Chest CT, axial plane, 120 kVp, kernel C. Slice 188/350 from the bottom of the scan; thickness 1.50 mm; image width 371 mm.
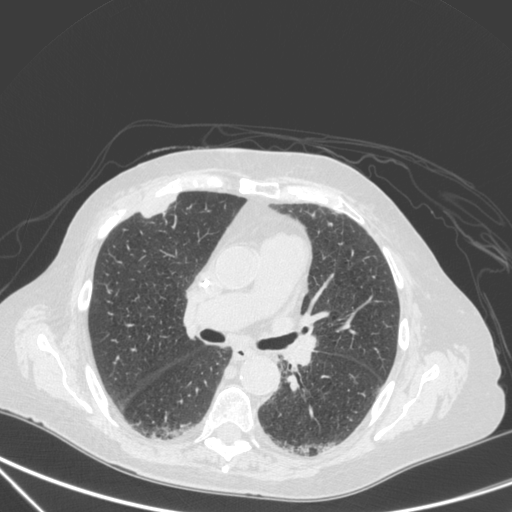
Pulmonary nodule outlined by one of the four readers; box left=142, top=197, right=176, bottom=218 (that reader's outline on this slice); longest diameter on this slice 27.9 mm. That reader's ratings, for the whole nodule: texture 5/5 (solid); margin 4/5; sphericity 2/5; calcification absent; internal structure soft tissue; subtlety 5/5; malignancy likelihood 4/5. Scale key (1–5): texture non-solid→solid, margin indistinct→circumscribed, sphericity linear→round, subtlety extremely subtle→obvious, malignancy likelihood highly unlikely→highly suspicious of cancer. Box edges are in pixels from the top-left corner of the image.